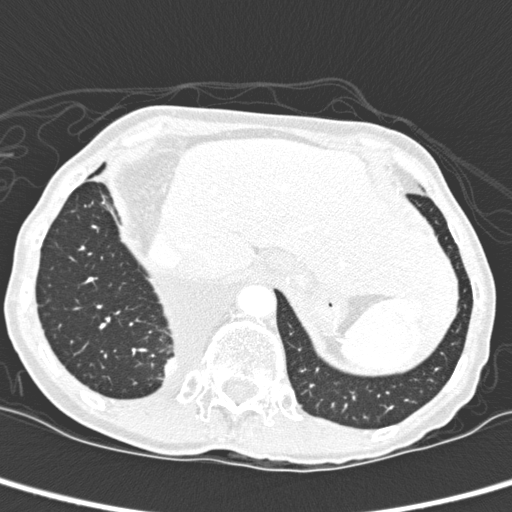
Axial chest CT slice 39 of 280 (counted from the lowest slice); 1.00 mm thick, image width 289 mm. Pulmonary nodule outlined by two of the four readers; box left=164, top=356, right=175, bottom=377 (the union of the readers' outlines on this slice); median longest diameter on this slice 12.3 mm (readers' outlines 11.6–12.9 mm). Ratings, median across the readers with their spread, for the whole nodule: texture 5/5 (solid), both readers agreeing; margin 4/5 from both readers; sphericity 3/5 (ovoid), both readers agreeing; calcification absent from both readers; internal structure soft tissue, both readers agreeing; subtlety 5/5, both readers agreeing; median malignancy likelihood 2.5/5 (readers ranged 2–3). Scale key (1–5): texture non-solid→solid, margin indistinct→circumscribed, sphericity linear→round, subtlety extremely subtle→obvious, malignancy likelihood highly unlikely→highly suspicious of cancer. Box edges are in pixels from the top-left corner of the image.
Scan settings: 120 kVp, D reconstruction kernel.